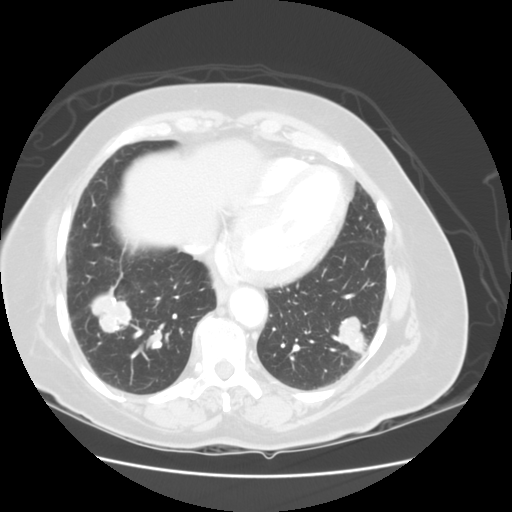
One axial slice (34 of 114, counting up from the lowest) of a chest CT acquired at 120 kVp with the STANDARD kernel; the image is 360 mm wide and the slice is 2.50 mm thick.
Two pulmonary nodules on this slice, listed from the image's left to its right. (1) Pulmonary nodule, outlined by three of the four readers. Box on this slice left=91, top=272, right=134, bottom=333, the union of the readers' outlines on this slice; longest diameter on this slice 35.3 mm on average over the three outlines (29.6–44.2 mm). The readers' prevailing ratings and who disagreed, for the whole nodule: texture 5/5 (solid) from all three readers; most readers (two of three) put margin at 4/5, others 5/5 (circumscribed) (one); most readers (two of three) put sphericity at 3/5 (ovoid), others 4/5 (one); calcification absent, all three readers agreeing; internal structure soft tissue from all three readers; subtlety 5/5, all three readers agreeing; most readers (two of three) put malignancy likelihood at 5/5, others 3/5 (one). (2) Pulmonary nodule outlined by two of the four readers; box left=336, top=317, right=367, bottom=354 (the union of the readers' outlines on this slice); longest diameter on this slice 27.2–29.3 mm across the two outlines. The readers' ratings, as ranges where they differ, for the whole nodule: texture 5/5 (solid), both readers agreeing; margin 4/5, both readers agreeing; sphericity 3/5 (ovoid) from both readers; calcification absent, both readers agreeing; internal structure soft tissue, both readers agreeing; subtlety 5/5 from both readers; malignancy likelihood 5/5 from both readers. Scale key (1–5): texture non-solid→solid, margin indistinct→circumscribed, sphericity linear→round, subtlety extremely subtle→obvious, malignancy likelihood highly unlikely→highly suspicious of cancer. Box edges are in pixels from the top-left corner of the image.